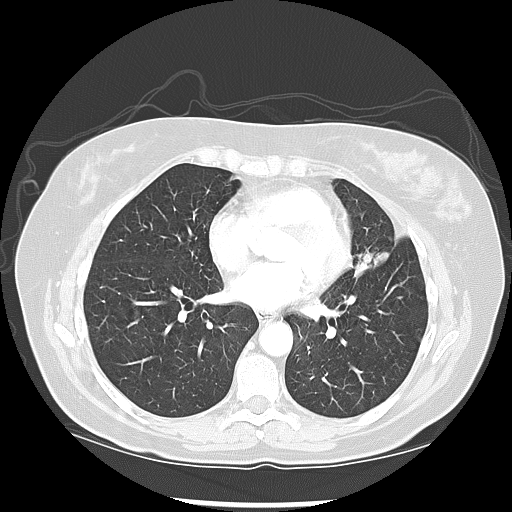
Axial slice 66 of 133 of a chest CT (slice 1 is the lowest), reconstructed with the LUNG kernel at 120 kVp; 2.50 mm slice thickness and 360 mm image width.
Pulmonary nodule outlined by three of the four readers, one of them on this slice; box left=356, top=253, right=389, bottom=276 (the one reader's outline on this slice); longest diameter on this slice 27.7 mm. The readers' ratings, as ranges where they differ, for the whole nodule: texture 5/5 (solid) from all three readers; margin from 3/5 to 4/5 across the three readers; sphericity 3/5 (ovoid) from all three readers; calcification absent from all three readers; internal structure soft tissue from all three readers; subtlety 5/5 from all three readers; malignancy likelihood 5/5 from all three readers. Scale key (1–5): texture non-solid→solid, margin indistinct→circumscribed, sphericity linear→round, subtlety extremely subtle→obvious, malignancy likelihood highly unlikely→highly suspicious of cancer. Box edges are in pixels from the top-left corner of the image.